Axial slice 114 of 206 of a chest CT (slice 1 is the lowest), reconstructed with the STANDARD kernel at 120 kVp; 1.25 mm slice thickness and 460 mm image width.
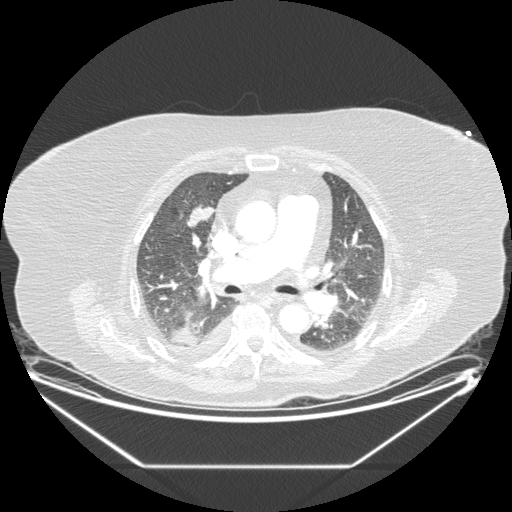
Pulmonary nodule, outlined by three of the four readers. Box on this slice left=186, top=204, right=216, bottom=228, the union of the readers' outlines on this slice; the three outlines give a longest diameter on this slice between 27.7 and 29.9 mm. Ratings across the readers, for the whole nodule: texture from 1/5 (non-solid) to 5/5 (solid) across the three readers; margin 4/5, all three readers agreeing; sphericity from 2/5 to 3/5 (ovoid) across the three readers; calcification absent, all three readers agreeing; internal structure soft tissue, all three readers agreeing; subtlety 4–5/5 (the readers disagree); malignancy likelihood rated between 3 and 5 out of 5 by the three readers. Scale key (1–5): texture non-solid→solid, margin indistinct→circumscribed, sphericity linear→round, subtlety extremely subtle→obvious, malignancy likelihood highly unlikely→highly suspicious of cancer. Box edges are in pixels from the top-left corner of the image.